One axial slice (187 of 261, counting up from the lowest) of a chest CT acquired at 120 kVp with the STANDARD kernel; the image is 349 mm wide and the slice is 1.25 mm thick.
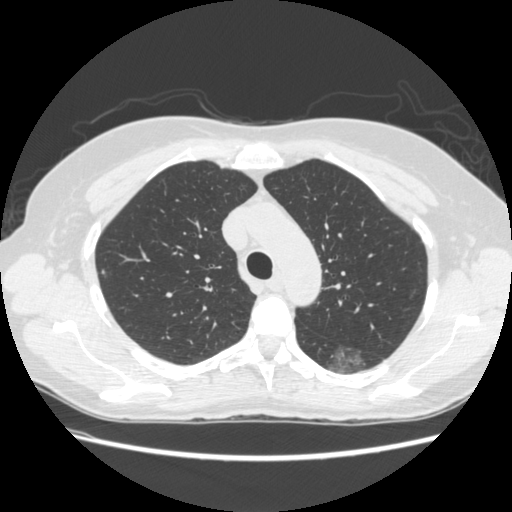
Pulmonary nodule, outlined by two of the four readers. Box on this slice left=325, top=345, right=366, bottom=375, the union of the readers' outlines on this slice; median longest diameter on this slice 27.1 mm (readers' outlines 27.0–27.3 mm). Ratings, median across the readers with their spread, for the whole nodule: texture 1.5/5 at the median of two readers, spread 1/5 (non-solid) to 2/5; margin 1.5/5 at the median of two readers, spread 1/5 (indistinct) to 2/5; median sphericity 4/5 (readers ranged 3/5 (ovoid) to 5/5 (round)); calcification absent, both readers agreeing; internal structure soft tissue from both readers; subtlety 1.5/5 at the median of two readers, spread 1–2; median malignancy likelihood 4.5/5 (readers ranged 4–5). Scale key (1–5): texture non-solid→solid, margin indistinct→circumscribed, sphericity linear→round, subtlety extremely subtle→obvious, malignancy likelihood highly unlikely→highly suspicious of cancer. Box edges are in pixels from the top-left corner of the image.